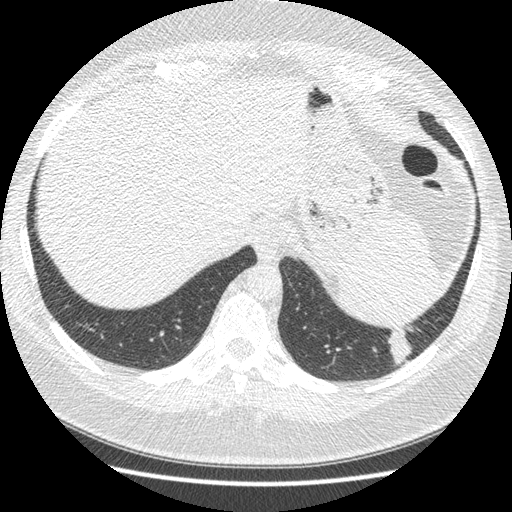
Axial chest CT slice 52 of 421 (counted from the lowest slice); 1.25 mm thick, image width 360 mm. Pulmonary nodule at left=387, top=325, right=413, bottom=366 (box = the union of the readers' outlines on this slice), outlined four times (the source holds four more outlines, not used); the four outlines give a longest diameter on this slice between 27.6 and 30.5 mm. The readers' ratings, as ranges where they differ, for the whole nodule: texture from 4/5 to 5/5 (solid) across the four readers; margin from 3/5 to 4/5 across the four readers; sphericity from 2/5 to 4/5 across the four readers; calcification absent, all four readers agreeing; internal structure soft tissue from all four readers; subtlety rated between 4 and 5 out of 5 by the four readers; malignancy likelihood 2–5/5 (the readers disagree). Scale key (1–5): texture non-solid→solid, margin indistinct→circumscribed, sphericity linear→round, subtlety extremely subtle→obvious, malignancy likelihood highly unlikely→highly suspicious of cancer. Box edges are in pixels from the top-left corner of the image.
Tube voltage 120 kVp; convolution kernel STANDARD.